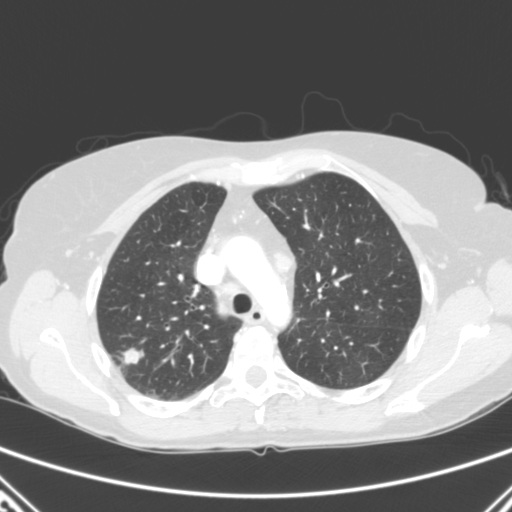
Slice 198/280 of a chest CT, counting up from the lowest; image width 346 mm, slice thickness 2.00 mm. Pulmonary nodule, outlined three times (the source holds two more outlines, not used). Box on this slice left=111, top=348, right=145, bottom=376, the union of the readers' outlines on this slice; median longest diameter on this slice 16.7 mm (readers' outlines 15.2–22.4 mm). Median ratings and the readers' spread, for the whole nodule: texture 5/5 (solid) at the median of three readers, spread 4/5 to 5/5 (solid); margin 3/5 at the median of three readers, spread 3/5 to 4/5; median sphericity 3/5 (ovoid) (readers ranged 2/5 to 5/5 (round)); calcification absent, all three readers agreeing; internal structure soft tissue from all three readers; subtlety 5/5, all three readers agreeing; median malignancy likelihood 5/5 (readers ranged 4–5). Scale key (1–5): texture non-solid→solid, margin indistinct→circumscribed, sphericity linear→round, subtlety extremely subtle→obvious, malignancy likelihood highly unlikely→highly suspicious of cancer. Box edges are in pixels from the top-left corner of the image.
Scan settings: 120 kVp, B reconstruction kernel.